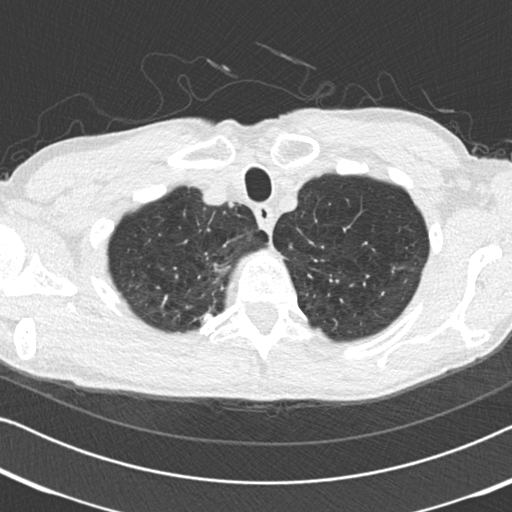
Slice 203/225 of a chest CT, counting up from the lowest; image width 330 mm, slice thickness 2.00 mm. Pulmonary nodule at left=203, top=313, right=213, bottom=323 (box = that reader's outline on this slice), outlined by one of the four readers; longest diameter on this slice 7.8 mm. That reader's ratings, for the whole nodule: texture 5/5 (solid); margin 5/5 (circumscribed); sphericity 3/5 (ovoid); calcification solid calcification; internal structure soft tissue; subtlety 5/5; malignancy likelihood 1/5. Scale key (1–5): texture non-solid→solid, margin indistinct→circumscribed, sphericity linear→round, subtlety extremely subtle→obvious, malignancy likelihood highly unlikely→highly suspicious of cancer. Box edges are in pixels from the top-left corner of the image.
Acquired at 120 kVp and reconstructed with the B30f kernel.